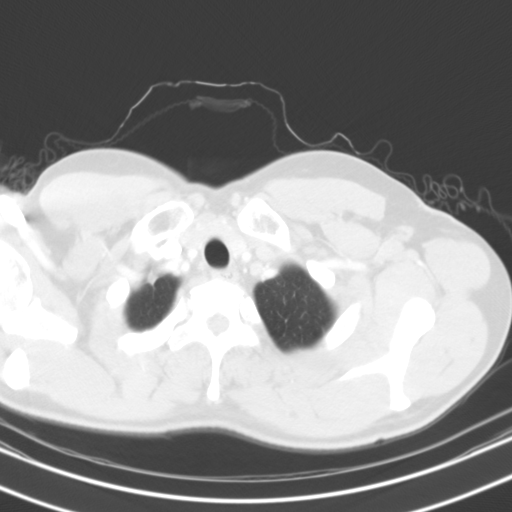
Axial chest CT slice 107 of 123 (counted from the lowest slice); tube voltage 130 kVp, convolution kernel B31s; slices 3.00 mm thick, image width 331 mm.
Pulmonary nodule at left=148, top=274, right=157, bottom=285 (box = that reader's outline on this slice), outlined by one of the four readers; longest diameter on this slice 7.6 mm. Ratings by that reader, for the whole nodule: texture 5/5 (solid); margin 3/5; sphericity 5/5 (round); calcification absent; internal structure soft tissue; subtlety 3/5; malignancy likelihood 2/5. Scale key (1–5): texture non-solid→solid, margin indistinct→circumscribed, sphericity linear→round, subtlety extremely subtle→obvious, malignancy likelihood highly unlikely→highly suspicious of cancer. Box edges are in pixels from the top-left corner of the image.